Axial chest CT slice 329 of 636 (counted from the lowest slice); tube voltage 120 kVp, convolution kernel B30f; slices 0.60 mm thick, image width 353 mm.
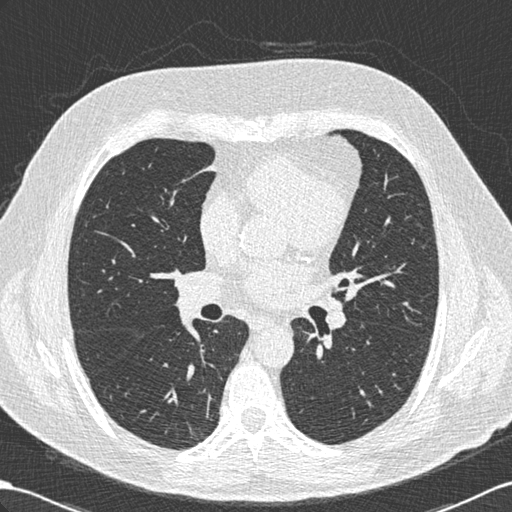
None of the four readers outlined a nodule of 3 mm or more on this slice.